Axial chest CT slice 136 of 238 (counted from the lowest slice); tube voltage 120 kVp, convolution kernel LUNG; slices 1.25 mm thick, image width 380 mm.
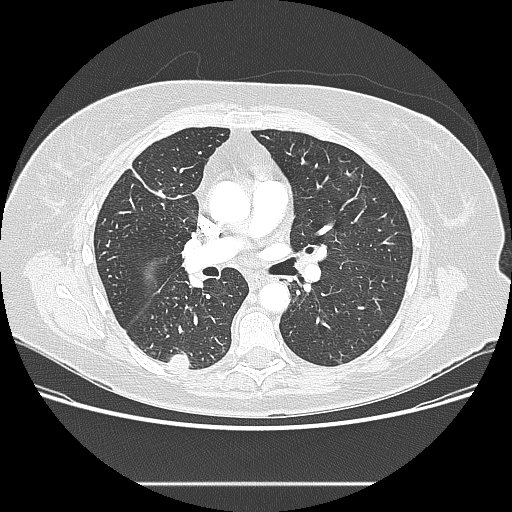
Pulmonary nodule outlined by all four readers; box left=168, top=352, right=190, bottom=372 (the union of the readers' outlines on this slice); median longest diameter on this slice 16.1 mm (readers' outlines 15.7–16.7 mm). Ratings, median across the readers with their spread, for the whole nodule: texture 5/5 (solid), all four readers agreeing; median margin 5/5 (circumscribed) (readers ranged 4/5 to 5/5 (circumscribed)); median sphericity 5/5 (round) (readers ranged 3/5 (ovoid) to 5/5 (round)); calcification absent from all four readers; internal structure soft tissue from all four readers; median subtlety 4.5/5 (readers ranged 3–5); median malignancy likelihood 3/5 (readers ranged 2–4). Scale key (1–5): texture non-solid→solid, margin indistinct→circumscribed, sphericity linear→round, subtlety extremely subtle→obvious, malignancy likelihood highly unlikely→highly suspicious of cancer. Box edges are in pixels from the top-left corner of the image.